One axial slice (158 of 535, counting up from the lowest) of a chest CT acquired at 120 kVp with the STANDARD kernel; the image is 340 mm wide and the slice is 1.25 mm thick.
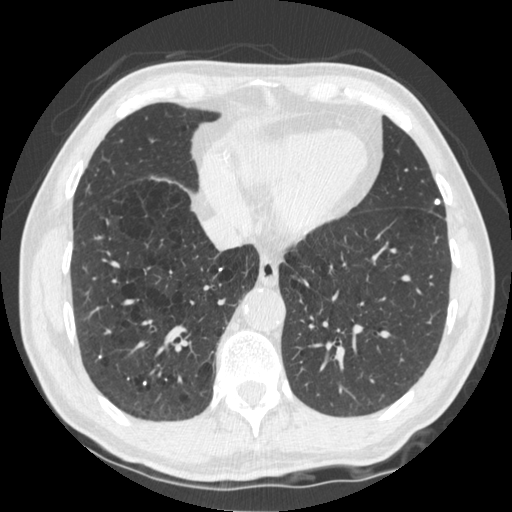
Pulmonary nodule outlined by three of the four readers; box left=434, top=198, right=441, bottom=205 (the union of the readers' outlines on this slice); longest diameter on this slice 3.9–4.8 mm across the three outlines. Ratings across the readers, for the whole nodule: texture 5/5 (solid), all three readers agreeing; margin 5/5 (circumscribed), all three readers agreeing; sphericity 5/5 (round) from all three readers; calcification solid calcification from all three readers; internal structure soft tissue, all three readers agreeing; subtlety 5/5 from all three readers; malignancy likelihood 1/5 from all three readers. Scale key (1–5): texture non-solid→solid, margin indistinct→circumscribed, sphericity linear→round, subtlety extremely subtle→obvious, malignancy likelihood highly unlikely→highly suspicious of cancer. Box edges are in pixels from the top-left corner of the image.